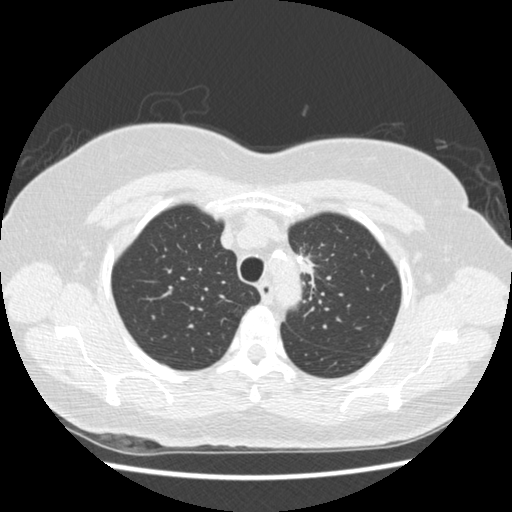
Axial chest CT slice 351 of 445 (counted from the lowest slice); 1.25 mm thick, image width 330 mm. Pulmonary nodule, outlined by one of the four readers. Box on this slice left=297, top=254, right=314, bottom=276, that reader's outline on this slice; longest diameter on this slice 17.0 mm. Ratings by that reader, for the whole nodule: texture 5/5 (solid); margin 2/5; sphericity 2/5; calcification absent; internal structure soft tissue; subtlety 5/5; malignancy likelihood 4/5. Scale key (1–5): texture non-solid→solid, margin indistinct→circumscribed, sphericity linear→round, subtlety extremely subtle→obvious, malignancy likelihood highly unlikely→highly suspicious of cancer. Box edges are in pixels from the top-left corner of the image.
Acquired at 120 kVp and reconstructed with the STANDARD kernel.